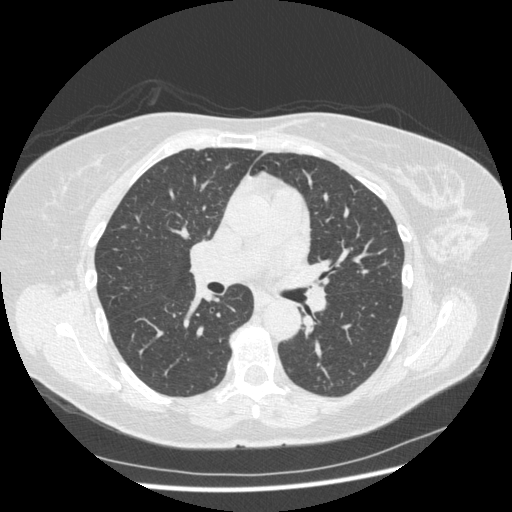
Chest CT, axial plane, 120 kVp, kernel STANDARD. Slice 247/436 from the bottom of the scan; thickness 1.25 mm; image width 360 mm.
This slice carries no reader outline of a nodule 3 mm or larger.